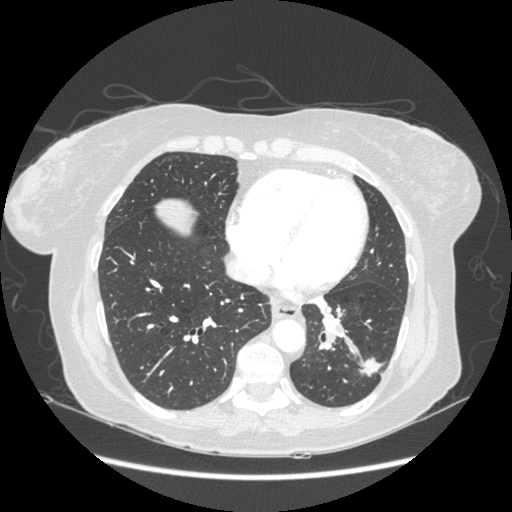
Axial slice 83 of 230 of a chest CT (slice 1 is the lowest), reconstructed with the STANDARD kernel at 120 kVp; 1.25 mm slice thickness and 380 mm image width.
Pulmonary nodule outlined by all four readers; box left=359, top=356, right=384, bottom=378 (the union of the readers' outlines on this slice); median longest diameter on this slice 17.8 mm (readers' outlines 16.5–18.6 mm). Median ratings and the readers' spread, for the whole nodule: texture 5/5 (solid) from all four readers; margin 4/5 at the median of four readers, spread 3/5 to 5/5 (circumscribed); sphericity 3/5 (ovoid) at the median of four readers, spread 3/5 (ovoid) to 5/5 (round); calcification absent from all four readers; internal structure soft tissue from all four readers; subtlety 5/5, all four readers agreeing; malignancy likelihood 5/5 at the median of four readers, spread 3–5. Scale key (1–5): texture non-solid→solid, margin indistinct→circumscribed, sphericity linear→round, subtlety extremely subtle→obvious, malignancy likelihood highly unlikely→highly suspicious of cancer. Box edges are in pixels from the top-left corner of the image.